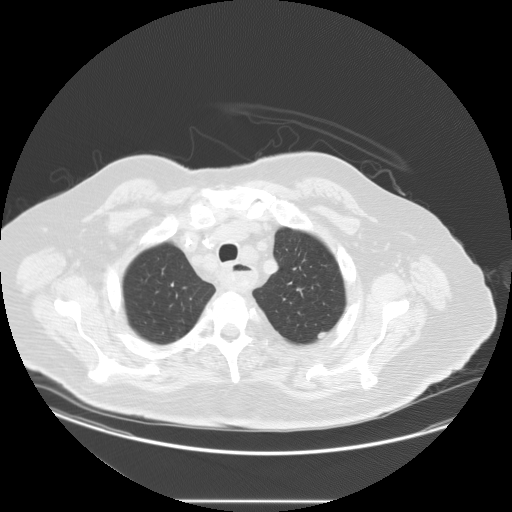
Chest CT, axial plane, 120 kVp, kernel STANDARD. Slice 113/133 from the bottom of the scan; thickness 2.50 mm; image width 440 mm.
Pulmonary nodule at left=317, top=331, right=328, bottom=339 (box = the union of the readers' outlines on this slice), outlined by two of the four readers; median longest diameter on this slice 9.9 mm (readers' outlines 8.5–11.2 mm). Median ratings and the readers' spread, for the whole nodule: median texture 4.5/5 (readers ranged 4/5 to 5/5 (solid)); median margin 4.5/5 (readers ranged 4/5 to 5/5 (circumscribed)); sphericity 2.5/5 at the median of two readers, spread 2/5 to 3/5 (ovoid); calcification absent, both readers agreeing; internal structure soft tissue from both readers; median subtlety 2/5 (readers ranged 1–3); malignancy likelihood 3/5 from both readers. Scale key (1–5): texture non-solid→solid, margin indistinct→circumscribed, sphericity linear→round, subtlety extremely subtle→obvious, malignancy likelihood highly unlikely→highly suspicious of cancer. Box edges are in pixels from the top-left corner of the image.